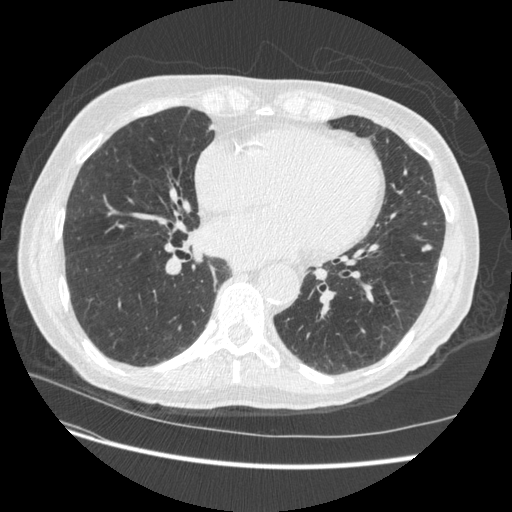
One axial slice (197 of 509, counting up from the lowest) of a chest CT acquired at 120 kVp with the STANDARD kernel; the image is 360 mm wide and the slice is 1.25 mm thick.
Pulmonary nodule at left=421, top=243, right=433, bottom=253 (box = the union of the readers' outlines on this slice), outlined by three of the four readers; longest diameter on this slice 6.6–9.1 mm across the three outlines. The readers' ratings, as ranges where they differ, for the whole nodule: texture 5/5 (solid) from all three readers; margin 4/5, all three readers agreeing; sphericity from 3/5 (ovoid) to 4/5 across the three readers; calcification absent, all three readers agreeing; internal structure soft tissue from all three readers; subtlety from 4/5 to 5/5 across the three readers; malignancy likelihood rated between 2 and 5 out of 5 by the three readers. Scale key (1–5): texture non-solid→solid, margin indistinct→circumscribed, sphericity linear→round, subtlety extremely subtle→obvious, malignancy likelihood highly unlikely→highly suspicious of cancer. Box edges are in pixels from the top-left corner of the image.